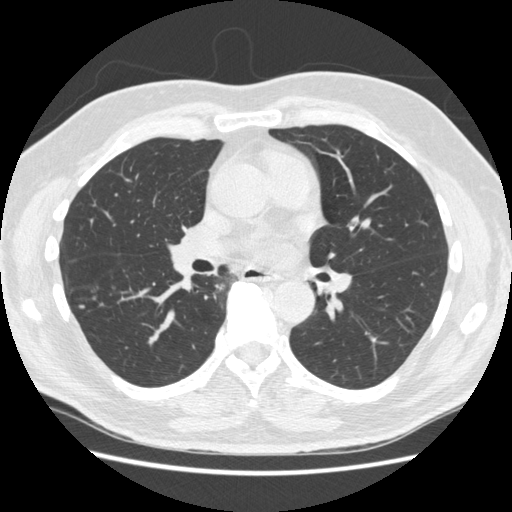
Axial chest CT slice 274 of 557 (counted from the lowest slice); tube voltage 120 kVp, convolution kernel STANDARD; slices 1.25 mm thick, image width 360 mm.
Pulmonary nodule outlined by two of the four readers; box left=78, top=304, right=85, bottom=309 (the union of the readers' outlines on this slice); longest diameter on this slice 5.0 mm on average over the two outlines (4.0–6.0 mm). Ratings, by the readers' most common answer with dissent counted, for the whole nodule: texture 5/5 (solid), both readers agreeing; margin 5/5 (circumscribed), both readers agreeing; sphericity split among the readers: 4/5 (one), 5/5 (round) (one); calcification absent, both readers agreeing; internal structure soft tissue, both readers agreeing; subtlety split among the readers: 1/5 (one), 4/5 (one); malignancy likelihood split among the readers: 2/5 (one), 3/5 (one). Scale key (1–5): texture non-solid→solid, margin indistinct→circumscribed, sphericity linear→round, subtlety extremely subtle→obvious, malignancy likelihood highly unlikely→highly suspicious of cancer. Box edges are in pixels from the top-left corner of the image.